Axial slice 198 of 290 of a chest CT (slice 1 is the lowest), reconstructed with the B kernel at 120 kVp; 2.00 mm slice thickness and 327 mm image width.
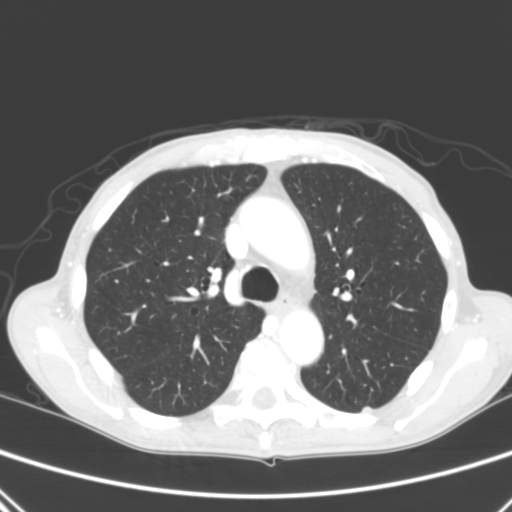
Pulmonary nodule outlined by one of the four readers; box left=363, top=408, right=372, bottom=413 (that reader's outline on this slice); longest diameter on this slice 6.1 mm. That reader's ratings, for the whole nodule: texture 5/5 (solid); margin 5/5 (circumscribed); sphericity 5/5 (round); calcification absent; internal structure soft tissue; subtlety 5/5; malignancy likelihood 3/5. Scale key (1–5): texture non-solid→solid, margin indistinct→circumscribed, sphericity linear→round, subtlety extremely subtle→obvious, malignancy likelihood highly unlikely→highly suspicious of cancer. Box edges are in pixels from the top-left corner of the image.